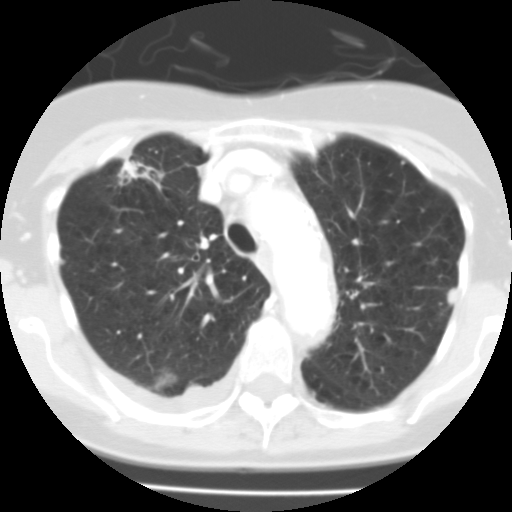
Axial chest CT slice 74 of 100 (counted from the lowest slice); tube voltage 135 kVp, convolution kernel FC01; slices 3.00 mm thick, image width 276 mm.
Two pulmonary nodules are outlined on this slice; from the image's left to its right: (1) Pulmonary nodule at left=114, top=156, right=170, bottom=189 (box = the union of the readers' outlines on this slice), outlined by all four readers; longest diameter on this slice 17.9 mm on average over the four outlines (9.7–30.6 mm). Ratings, by the readers' most common answer with dissent counted, for the whole nodule: most readers (three of four) put texture at 4/5, others 5/5 (solid) (one); margin 4/5 by two of four readers; the rest gave 1/5 (indistinct) (one), 2/5 (one); sphericity 3/5 (ovoid) by two of four readers; the rest gave 4/5 (one), 5/5 (round) (one); calcification absent from all four readers; internal structure soft tissue from all four readers; subtlety 5/5, all four readers agreeing; malignancy likelihood split among the readers: 4/5 (two), 5/5 (two). (2) Pulmonary nodule at left=447, top=288, right=456, bottom=305 (box = the union of the readers' outlines on this slice), outlined by two of the four readers; longest diameter on this slice 9.4–9.7 mm across the two outlines. The readers' ratings, as ranges where they differ, for the whole nodule: texture 5/5 (solid), both readers agreeing; margin from 4/5 to 5/5 (circumscribed) across the two readers; sphericity from 2/5 to 5/5 (round) across the two readers; calcification absent, both readers agreeing; internal structure soft tissue, both readers agreeing; subtlety rated between 3 and 4 out of 5 by the two readers; malignancy likelihood rated between 2 and 3 out of 5 by the two readers. Scale key (1–5): texture non-solid→solid, margin indistinct→circumscribed, sphericity linear→round, subtlety extremely subtle→obvious, malignancy likelihood highly unlikely→highly suspicious of cancer. Box edges are in pixels from the top-left corner of the image.